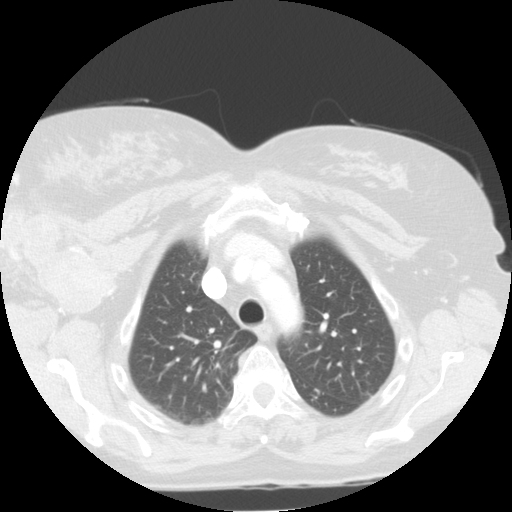
Axial chest CT slice 93 of 113 (counted from the lowest slice); tube voltage 120 kVp, convolution kernel STANDARD; slices 2.50 mm thick, image width 360 mm.
Pulmonary nodule, outlined by one of the four readers. Box on this slice left=314, top=389, right=319, bottom=395, that reader's outline on this slice; longest diameter on this slice 5.5 mm. That reader's ratings, for the whole nodule: texture 5/5 (solid); margin 5/5 (circumscribed); sphericity 3/5 (ovoid); calcification absent; internal structure soft tissue; subtlety 3/5; malignancy likelihood 2/5. Scale key (1–5): texture non-solid→solid, margin indistinct→circumscribed, sphericity linear→round, subtlety extremely subtle→obvious, malignancy likelihood highly unlikely→highly suspicious of cancer. Box edges are in pixels from the top-left corner of the image.